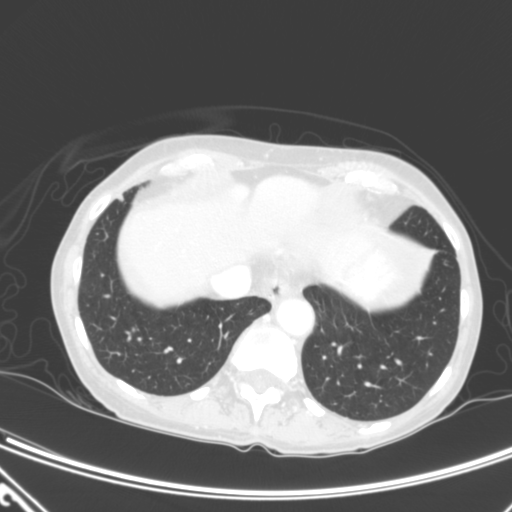
This is axial slice 78 of 320 (slice 1 is the lowest) of a chest CT; the image is 339 mm wide and the slice is 2.00 mm thick. Pulmonary nodule outlined by one of the four readers; box left=117, top=194, right=124, bottom=202 (that reader's outline on this slice); longest diameter on this slice 5.5 mm. That reader's ratings, for the whole nodule: texture 5/5 (solid); margin 4/5; sphericity 2/5; calcification absent; internal structure soft tissue; subtlety 2/5; malignancy likelihood 1/5. Scale key (1–5): texture non-solid→solid, margin indistinct→circumscribed, sphericity linear→round, subtlety extremely subtle→obvious, malignancy likelihood highly unlikely→highly suspicious of cancer. Box edges are in pixels from the top-left corner of the image.
Tube voltage 120 kVp; convolution kernel B.